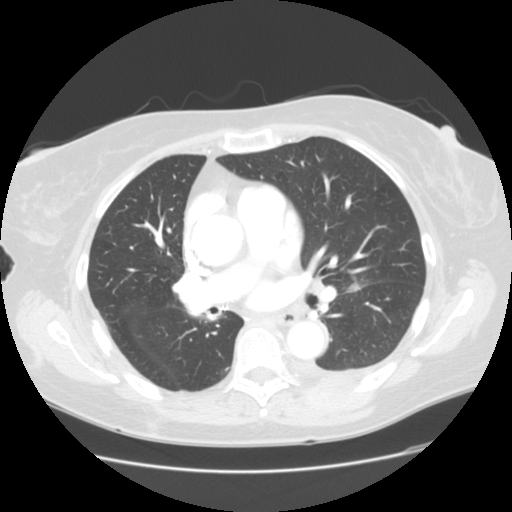
One axial slice (76 of 133, counting up from the lowest) of a chest CT acquired at 120 kVp with the STANDARD kernel; the image is 360 mm wide and the slice is 2.50 mm thick.
Pulmonary nodule, outlined by all four readers. Box on this slice left=346, top=281, right=362, bottom=293, the union of the readers' outlines on this slice; median longest diameter on this slice 9.3 mm (readers' outlines 7.9–12.0 mm). Median ratings and the readers' spread, for the whole nodule: texture 5/5 (solid), all four readers agreeing; median margin 4.5/5 (readers ranged 3/5 to 5/5 (circumscribed)); median sphericity 4.5/5 (readers ranged 3/5 (ovoid) to 5/5 (round)); calcification absent, all four readers agreeing; internal structure: soft tissue (three), fluid (one); median subtlety 4.5/5 (readers ranged 4–5); malignancy likelihood 2.5/5 at the median of four readers, spread 2–3. Scale key (1–5): texture non-solid→solid, margin indistinct→circumscribed, sphericity linear→round, subtlety extremely subtle→obvious, malignancy likelihood highly unlikely→highly suspicious of cancer. Box edges are in pixels from the top-left corner of the image.